Axial chest CT slice 215 of 261 (counted from the lowest slice); tube voltage 120 kVp, convolution kernel STANDARD; slices 1.25 mm thick, image width 350 mm.
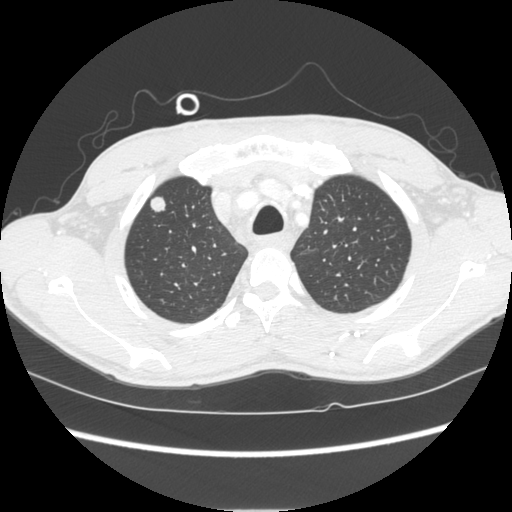
Pulmonary nodule outlined by all four readers; box left=150, top=196, right=166, bottom=213 (the union of the readers' outlines on this slice); longest diameter on this slice 12.3 mm on average over the four outlines (11.8–13.1 mm). Ratings, by the readers' most common answer with dissent counted, for the whole nodule: texture 5/5 (solid) from all four readers; margin 5/5 (circumscribed), all four readers agreeing; sphericity split among the readers: 4/5 (two), 5/5 (round) (two); calcification absent, all four readers agreeing; internal structure soft tissue, all four readers agreeing; subtlety 5/5 by two of four readers; the rest gave 3/5 (one), 4/5 (one); malignancy likelihood 4/5 by two of four readers; the rest gave 2/5 (one), 5/5 (one). Scale key (1–5): texture non-solid→solid, margin indistinct→circumscribed, sphericity linear→round, subtlety extremely subtle→obvious, malignancy likelihood highly unlikely→highly suspicious of cancer. Box edges are in pixels from the top-left corner of the image.